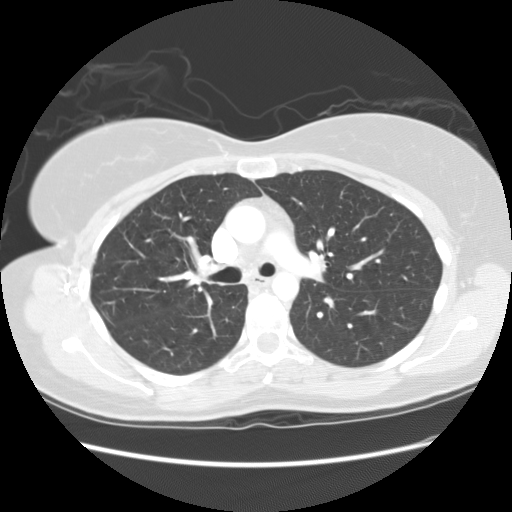
One axial slice (80 of 123, counting up from the lowest) of a chest CT acquired at 120 kVp with the STANDARD kernel; the image is 360 mm wide and the slice is 2.50 mm thick.
No nodule of 3 mm or larger was outlined by any of the four readers on this slice.